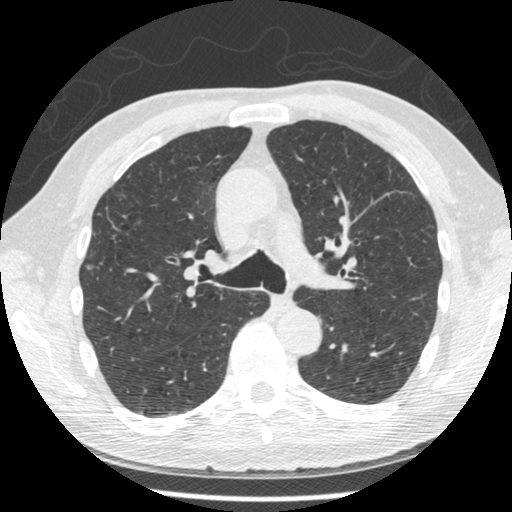
Slice 309/481 of a chest CT, counting up from the lowest; image width 340 mm, slice thickness 1.25 mm. Pulmonary nodule outlined by one of the four readers; box left=86, top=264, right=93, bottom=270 (that reader's outline on this slice); longest diameter on this slice 5.2 mm. That reader's ratings, for the whole nodule: texture 4/5; margin 5/5 (circumscribed); sphericity 4/5; calcification absent; internal structure soft tissue; subtlety 4/5; malignancy likelihood 4/5. Scale key (1–5): texture non-solid→solid, margin indistinct→circumscribed, sphericity linear→round, subtlety extremely subtle→obvious, malignancy likelihood highly unlikely→highly suspicious of cancer. Box edges are in pixels from the top-left corner of the image.
Acquired at 120 kVp and reconstructed with the STANDARD kernel.